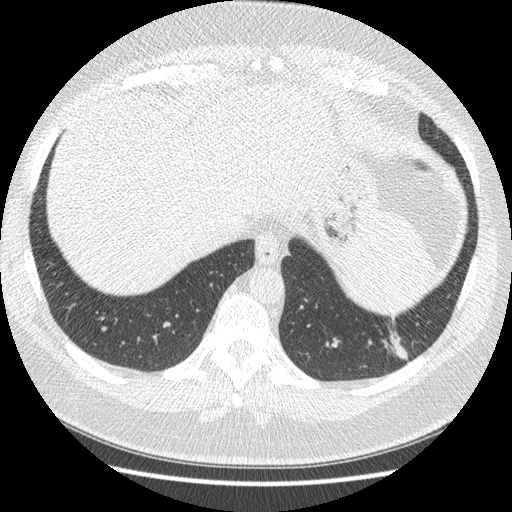
This is axial slice 63 of 421 (slice 1 is the lowest) of a chest CT; the image is 360 mm wide and the slice is 1.25 mm thick. Pulmonary nodule outlined four times (the source holds four more outlines, not used); box left=382, top=316, right=409, bottom=362 (the union of the readers' outlines on this slice); the four outlines give a longest diameter on this slice between 22.1 and 33.8 mm. Ratings across the readers, for the whole nodule: texture from 4/5 to 5/5 (solid) across the four readers; margin from 3/5 to 4/5 across the four readers; sphericity from 2/5 to 4/5 across the four readers; calcification absent from all four readers; internal structure soft tissue, all four readers agreeing; subtlety 4–5/5 (the readers disagree); malignancy likelihood 2–5/5 (the readers disagree). Scale key (1–5): texture non-solid→solid, margin indistinct→circumscribed, sphericity linear→round, subtlety extremely subtle→obvious, malignancy likelihood highly unlikely→highly suspicious of cancer. Box edges are in pixels from the top-left corner of the image.
Scan settings: 120 kVp, STANDARD reconstruction kernel.